One axial slice (148 of 308, counting up from the lowest) of a chest CT acquired at 120 kVp with the B45f kernel; the image is 360 mm wide and the slice is 1.00 mm thick.
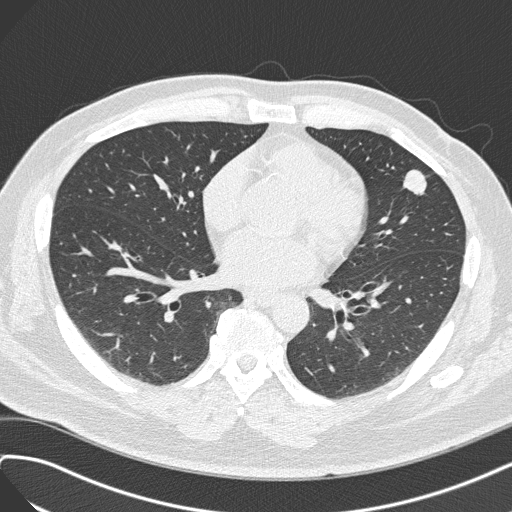
Pulmonary nodule, outlined by all four readers. Box on this slice left=402, top=169, right=428, bottom=196, the union of the readers' outlines on this slice; longest diameter on this slice 19.8 mm on average over the four outlines (18.9–21.3 mm). The readers' prevailing ratings and who disagreed, for the whole nodule: texture 5/5 (solid), all four readers agreeing; margin split among the readers: 4/5 (two), 5/5 (circumscribed) (two); sphericity split among the readers: 3/5 (ovoid) (two), 5/5 (round) (two); calcification absent, all four readers agreeing; internal structure soft tissue from all four readers; subtlety 5/5, all four readers agreeing; malignancy likelihood 3/5 by two of four readers; the rest gave 4/5 (one), 5/5 (one). Scale key (1–5): texture non-solid→solid, margin indistinct→circumscribed, sphericity linear→round, subtlety extremely subtle→obvious, malignancy likelihood highly unlikely→highly suspicious of cancer. Box edges are in pixels from the top-left corner of the image.